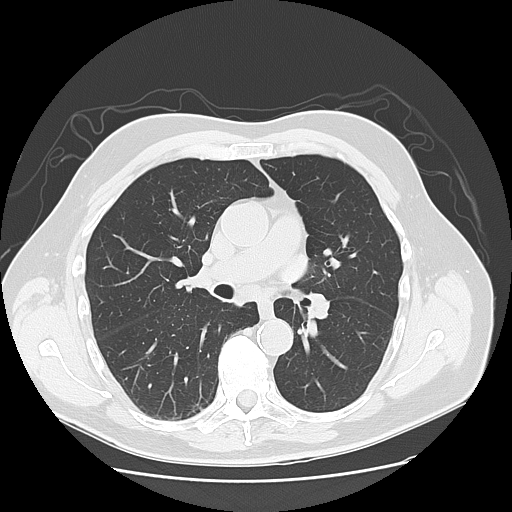
Axial chest CT slice 74 of 131 (counted from the lowest slice); tube voltage 120 kVp, convolution kernel LUNG; slices 2.50 mm thick, image width 370 mm.
This slice carries no reader outline of a nodule 3 mm or larger.